Chest CT, axial plane, 120 kVp, kernel STANDARD. Slice 294/375 from the bottom of the scan; thickness 1.25 mm; image width 320 mm.
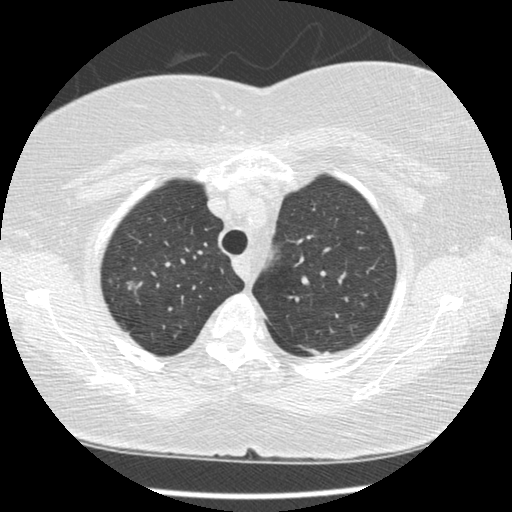
Pulmonary nodule, outlined by all four readers. Box on this slice left=125, top=280, right=135, bottom=288, the union of the readers' outlines on this slice; longest diameter on this slice 4.0–6.4 mm across the four outlines. The readers' ratings, as ranges where they differ, for the whole nodule: texture from 4/5 to 5/5 (solid) across the four readers; margin from 3/5 to 5/5 (circumscribed) across the four readers; sphericity from 2/5 to 5/5 (round) across the four readers; calcification absent from all four readers; internal structure soft tissue, all four readers agreeing; subtlety 5/5, all four readers agreeing; malignancy likelihood from 3/5 to 5/5 across the four readers. Scale key (1–5): texture non-solid→solid, margin indistinct→circumscribed, sphericity linear→round, subtlety extremely subtle→obvious, malignancy likelihood highly unlikely→highly suspicious of cancer. Box edges are in pixels from the top-left corner of the image.